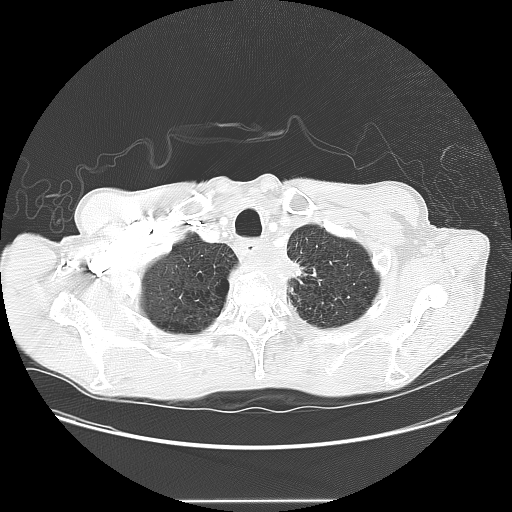
Chest CT, axial plane, 120 kVp, kernel LUNG. Slice 130/145 from the bottom of the scan; thickness 2.50 mm; image width 400 mm.
Pulmonary nodule, outlined by one of the four readers. Box on this slice left=289, top=261, right=302, bottom=280, that reader's outline on this slice; longest diameter on this slice 15.3 mm. Ratings by that reader, for the whole nodule: texture 5/5 (solid); margin 2/5; sphericity 5/5 (round); calcification absent; internal structure soft tissue; subtlety 4/5; malignancy likelihood 5/5. Scale key (1–5): texture non-solid→solid, margin indistinct→circumscribed, sphericity linear→round, subtlety extremely subtle→obvious, malignancy likelihood highly unlikely→highly suspicious of cancer. Box edges are in pixels from the top-left corner of the image.